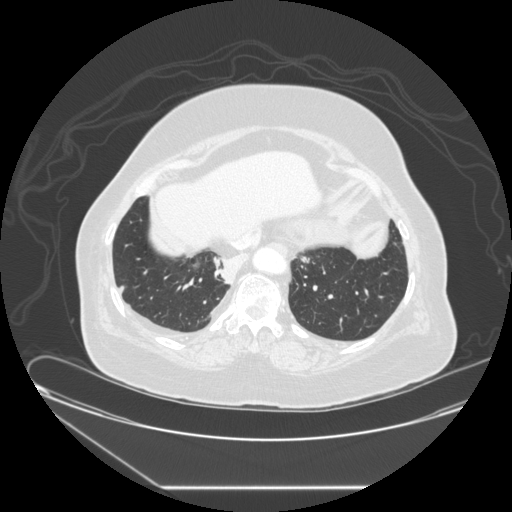
Axial slice 78 of 257 of a chest CT (slice 1 is the lowest), reconstructed with the STANDARD kernel at 120 kVp; 1.25 mm slice thickness and 436 mm image width.
Pulmonary nodule at left=364, top=319, right=366, bottom=324 (box = the one reader's outline on this slice), outlined by three of the four readers, one of them on this slice; longest diameter on this slice 4.6 mm. The readers' prevailing ratings and who disagreed, for the whole nodule: texture 1/5 (non-solid) from all three readers; margin 3/5 by two of three readers; the rest gave 2/5 (one); sphericity 5/5 (round), all three readers agreeing; calcification absent from all three readers; internal structure soft tissue, all three readers agreeing; subtlety 1/5, all three readers agreeing; malignancy likelihood 3/5 by two of three readers; the rest gave 2/5 (one). Scale key (1–5): texture non-solid→solid, margin indistinct→circumscribed, sphericity linear→round, subtlety extremely subtle→obvious, malignancy likelihood highly unlikely→highly suspicious of cancer. Box edges are in pixels from the top-left corner of the image.